Axial slice 61 of 125 of a chest CT (slice 1 is the lowest), reconstructed with the LUNG kernel at 120 kVp; 2.50 mm slice thickness and 360 mm image width.
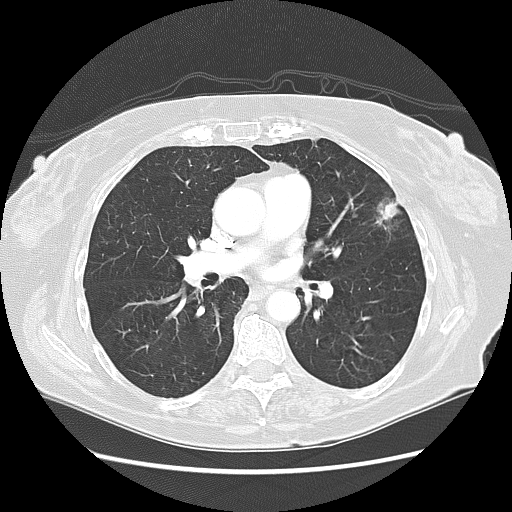
Pulmonary nodule outlined by all four readers; box left=375, top=197, right=401, bottom=225 (the union of the readers' outlines on this slice); the four outlines give a longest diameter on this slice between 18.9 and 20.9 mm. The readers' ratings, as ranges where they differ, for the whole nodule: texture from 3/5 (part-solid) to 5/5 (solid) across the four readers; margin from 1/5 (indistinct) to 3/5 across the four readers; sphericity from 2/5 to 4/5 across the four readers; calcification absent from all four readers; internal structure soft tissue from all four readers; subtlety 5/5 from all four readers; malignancy likelihood from 3/5 to 5/5 across the four readers. Scale key (1–5): texture non-solid→solid, margin indistinct→circumscribed, sphericity linear→round, subtlety extremely subtle→obvious, malignancy likelihood highly unlikely→highly suspicious of cancer. Box edges are in pixels from the top-left corner of the image.